Axial chest CT slice 38 of 156 (counted from the lowest slice); tube voltage 120 kVp, convolution kernel STANDARD; slices 2.50 mm thick, image width 330 mm.
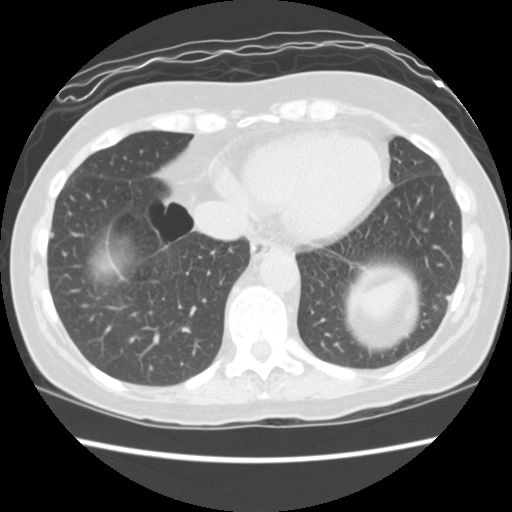
Pulmonary nodule outlined by one of the four readers; box left=51, top=232, right=54, bottom=238 (that reader's outline on this slice); longest diameter on this slice 4.3 mm. That reader's ratings, for the whole nodule: texture 5/5 (solid); margin 5/5 (circumscribed); sphericity 4/5; calcification solid calcification; internal structure soft tissue; subtlety 5/5; malignancy likelihood 2/5. Scale key (1–5): texture non-solid→solid, margin indistinct→circumscribed, sphericity linear→round, subtlety extremely subtle→obvious, malignancy likelihood highly unlikely→highly suspicious of cancer. Box edges are in pixels from the top-left corner of the image.